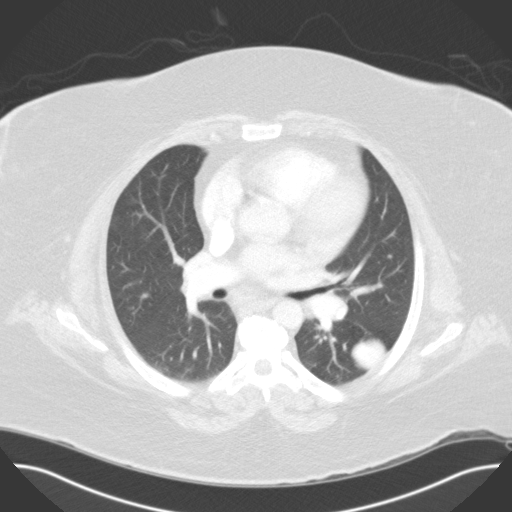
One axial slice (79 of 117, counting up from the lowest) of a chest CT acquired at 120 kVp with the B31f kernel; the image is 399 mm wide and the slice is 3.00 mm thick.
Pulmonary nodule at left=351, top=337, right=386, bottom=369 (box = the union of the readers' outlines on this slice), outlined by two of the four readers; longest diameter on this slice 27.7–29.3 mm across the two outlines. Ratings across the readers, for the whole nodule: texture 5/5 (solid) from both readers; margin 5/5 (circumscribed), both readers agreeing; sphericity 5/5 (round), both readers agreeing; calcification split among the readers: laminated calcification (one), absent (one); internal structure soft tissue, both readers agreeing; subtlety 5/5 from both readers; malignancy likelihood from 2/5 to 3/5 across the two readers. Scale key (1–5): texture non-solid→solid, margin indistinct→circumscribed, sphericity linear→round, subtlety extremely subtle→obvious, malignancy likelihood highly unlikely→highly suspicious of cancer. Box edges are in pixels from the top-left corner of the image.